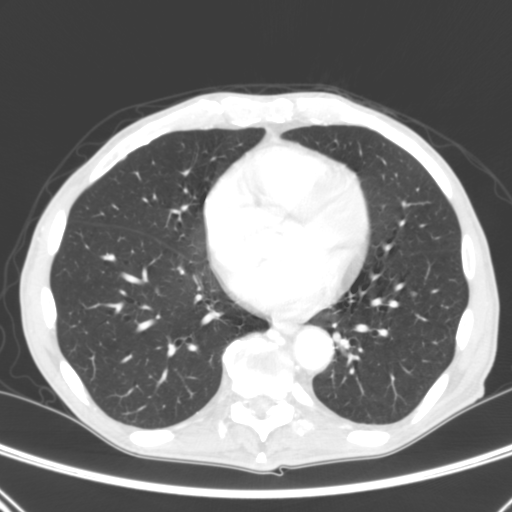
This is axial slice 110 of 290 (slice 1 is the lowest) of a chest CT; the image is 327 mm wide and the slice is 2.00 mm thick. Pulmonary nodule outlined by one of the four readers; box left=410, top=292, right=416, bottom=297 (that reader's outline on this slice); longest diameter on this slice 4.3 mm. Ratings by that reader, for the whole nodule: texture 5/5 (solid); margin 5/5 (circumscribed); sphericity 5/5 (round); calcification absent; internal structure soft tissue; subtlety 5/5; malignancy likelihood 3/5. Scale key (1–5): texture non-solid→solid, margin indistinct→circumscribed, sphericity linear→round, subtlety extremely subtle→obvious, malignancy likelihood highly unlikely→highly suspicious of cancer. Box edges are in pixels from the top-left corner of the image.
Tube voltage 120 kVp; convolution kernel B.